Chest CT, axial plane, 120 kVp, kernel STANDARD. Slice 130/436 from the bottom of the scan; thickness 1.25 mm; image width 360 mm.
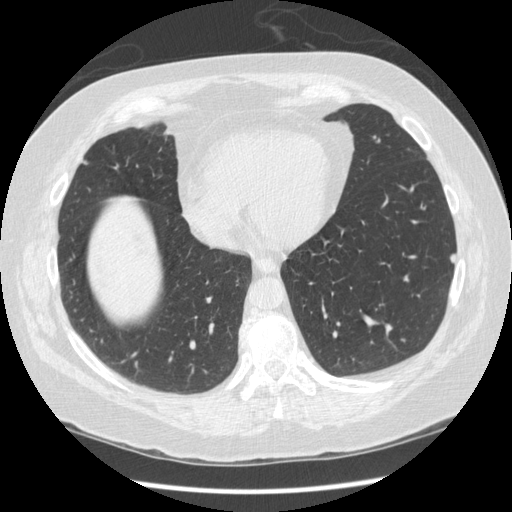
Two pulmonary nodules are outlined on this slice; from the image's left to its right: (1) Pulmonary nodule, outlined by one of the four readers. Box on this slice left=83, top=161, right=89, bottom=165, that reader's outline on this slice; longest diameter on this slice 4.4 mm. Ratings by that reader, for the whole nodule: texture 5/5 (solid); margin 5/5 (circumscribed); sphericity 5/5 (round); calcification absent; internal structure soft tissue; subtlety 5/5; malignancy likelihood 3/5. (2) Pulmonary nodule at left=449, top=253, right=456, bottom=264 (box = the union of the readers' outlines on this slice), outlined by three of the four readers; longest diameter on this slice 7.3 mm on average over the three outlines (6.9–7.6 mm). Ratings, by the readers' most common answer with dissent counted, for the whole nodule: texture 5/5 (solid), all three readers agreeing; most readers (two of three) put margin at 4/5, others 5/5 (circumscribed) (one); sphericity split among the readers: 2/5 (one), 3/5 (ovoid) (one), 4/5 (one); calcification absent, all three readers agreeing; internal structure soft tissue from all three readers; subtlety 5/5 by two of three readers; the rest gave 3/5 (one); most readers (two of three) put malignancy likelihood at 2/5, others 3/5 (one). Scale key (1–5): texture non-solid→solid, margin indistinct→circumscribed, sphericity linear→round, subtlety extremely subtle→obvious, malignancy likelihood highly unlikely→highly suspicious of cancer. Box edges are in pixels from the top-left corner of the image.